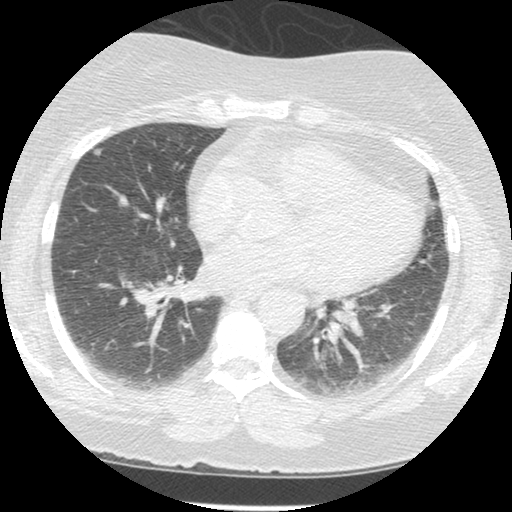
One axial slice (147 of 381, counting up from the lowest) of a chest CT acquired at 120 kVp with the STANDARD kernel; the image is 320 mm wide and the slice is 1.25 mm thick.
Pulmonary nodule, outlined by three of the four readers. Box on this slice left=93, top=148, right=102, bottom=156, the union of the readers' outlines on this slice; longest diameter on this slice 5.6–6.2 mm across the three outlines. Ratings across the readers, for the whole nodule: texture from 1/5 (non-solid) to 5/5 (solid) across the three readers; margin from 3/5 to 5/5 (circumscribed) across the three readers; sphericity from 3/5 (ovoid) to 5/5 (round) across the three readers; calcification absent, all three readers agreeing; internal structure soft tissue from all three readers; subtlety rated between 3 and 5 out of 5 by the three readers; malignancy likelihood rated between 2 and 3 out of 5 by the three readers. Scale key (1–5): texture non-solid→solid, margin indistinct→circumscribed, sphericity linear→round, subtlety extremely subtle→obvious, malignancy likelihood highly unlikely→highly suspicious of cancer. Box edges are in pixels from the top-left corner of the image.